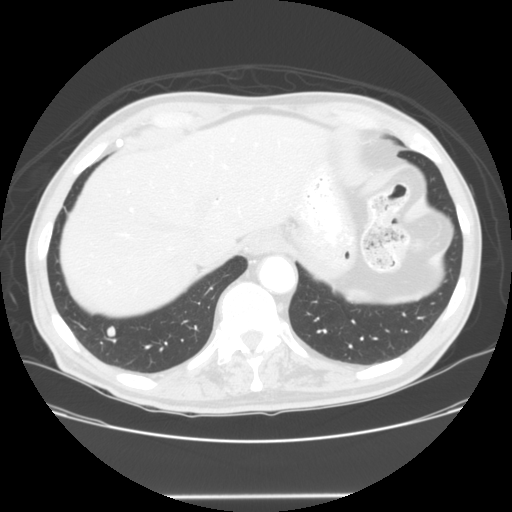
Axial chest CT slice 30 of 128 (counted from the lowest slice); 2.50 mm thick, image width 380 mm. Pulmonary nodule outlined by all four readers; box left=106, top=325, right=116, bottom=337 (the union of the readers' outlines on this slice); median longest diameter on this slice 8.7 mm (readers' outlines 8.3–10.0 mm). Ratings, median across the readers with their spread, for the whole nodule: texture 5/5 (solid) from all four readers; margin 4.5/5 at the median of four readers, spread 4/5 to 5/5 (circumscribed); sphericity 4/5 at the median of four readers, spread 3/5 (ovoid) to 5/5 (round); calcification absent from all four readers; internal structure soft tissue, all four readers agreeing; subtlety 4/5 at the median of four readers, spread 3–5; malignancy likelihood 3/5 at the median of four readers, spread 2–4. Scale key (1–5): texture non-solid→solid, margin indistinct→circumscribed, sphericity linear→round, subtlety extremely subtle→obvious, malignancy likelihood highly unlikely→highly suspicious of cancer. Box edges are in pixels from the top-left corner of the image.
Tube voltage 120 kVp; convolution kernel STANDARD.